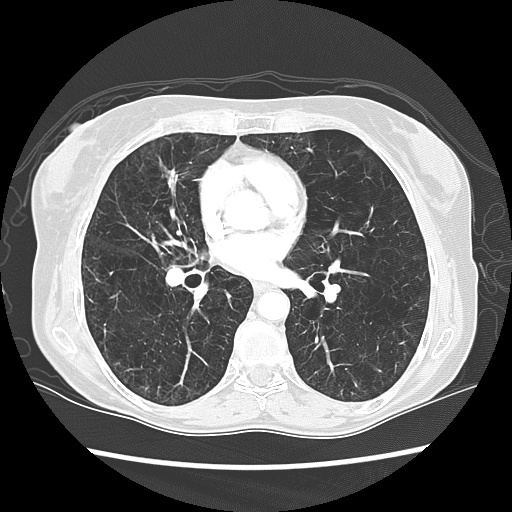
Axial chest CT slice 62 of 127 (counted from the lowest slice); tube voltage 120 kVp, convolution kernel LUNG; slices 2.50 mm thick, image width 330 mm.
Pulmonary nodule, outlined by two of the four readers. Box on this slice left=166, top=167, right=179, bottom=195, the union of the readers' outlines on this slice; longest diameter on this slice 17.2 mm on average over the two outlines (16.2–18.2 mm). Ratings, by the readers' most common answer with dissent counted, for the whole nodule: texture 5/5 (solid), both readers agreeing; margin split among the readers: 2/5 (one), 3/5 (one); sphericity split among the readers: 1/5 (linear) (one), 2/5 (one); calcification absent, both readers agreeing; internal structure soft tissue from both readers; subtlety 5/5 from both readers; malignancy likelihood split among the readers: 3/5 (one), 4/5 (one). Scale key (1–5): texture non-solid→solid, margin indistinct→circumscribed, sphericity linear→round, subtlety extremely subtle→obvious, malignancy likelihood highly unlikely→highly suspicious of cancer. Box edges are in pixels from the top-left corner of the image.